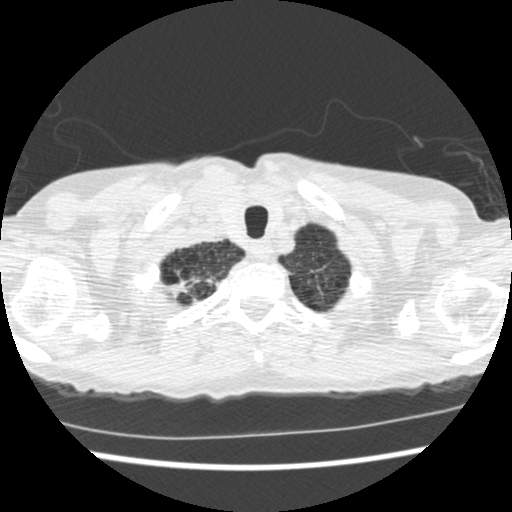
Axial slice 491 of 541 of a chest CT (slice 1 is the lowest), reconstructed with the STANDARD kernel at 120 kVp; 1.25 mm slice thickness and 300 mm image width.
Pulmonary nodule at left=167, top=277, right=201, bottom=299 (box = that reader's outline on this slice), outlined by one of the four readers; longest diameter on this slice 20.5 mm. Ratings by that reader, for the whole nodule: texture 5/5 (solid); margin 1/5 (indistinct); sphericity 2/5; calcification absent; internal structure soft tissue; subtlety 4/5; malignancy likelihood 4/5. Scale key (1–5): texture non-solid→solid, margin indistinct→circumscribed, sphericity linear→round, subtlety extremely subtle→obvious, malignancy likelihood highly unlikely→highly suspicious of cancer. Box edges are in pixels from the top-left corner of the image.